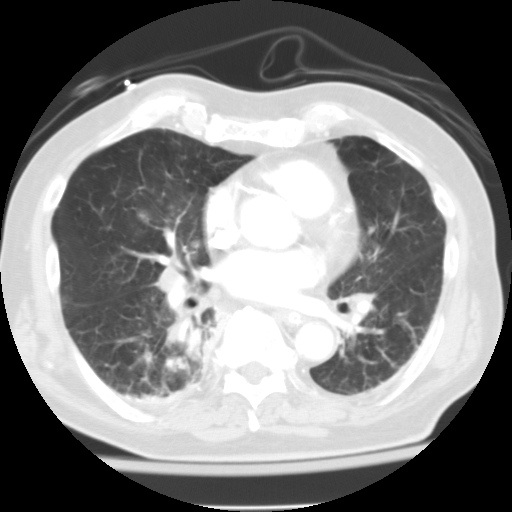
One axial slice (66 of 125, counting up from the lowest) of a chest CT acquired at 135 kVp with the FC10 kernel; the image is 322 mm wide and the slice is 3.00 mm thick.
None of the four readers outlined a nodule of 3 mm or more on this slice.